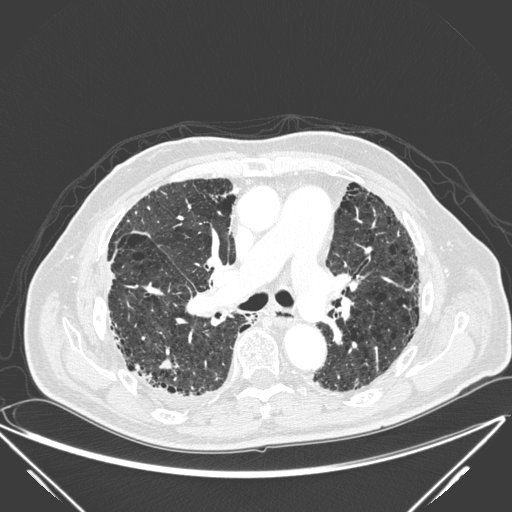
One axial slice (138 of 278, counting up from the lowest) of a chest CT acquired at 120 kVp with the D kernel; the image is 416 mm wide and the slice is 1.00 mm thick.
Pulmonary nodule outlined by all four readers; box left=158, top=358, right=179, bottom=370 (the union of the readers' outlines on this slice); longest diameter on this slice 13.2 mm on average over the four outlines (8.8–16.3 mm). Ratings, by the readers' most common answer with dissent counted, for the whole nodule: texture 5/5 (solid) from all four readers; margin split among the readers: 1/5 (indistinct) (one), 2/5 (one), 3/5 (one), 5/5 (circumscribed) (one); sphericity 2/5 by three of four readers; the rest gave 5/5 (round) (one); calcification absent from all four readers; internal structure soft tissue, all four readers agreeing; subtlety split among the readers: 4/5 (two), 5/5 (two); malignancy likelihood 5/5 by two of four readers; the rest gave 3/5 (one), 4/5 (one). Scale key (1–5): texture non-solid→solid, margin indistinct→circumscribed, sphericity linear→round, subtlety extremely subtle→obvious, malignancy likelihood highly unlikely→highly suspicious of cancer. Box edges are in pixels from the top-left corner of the image.